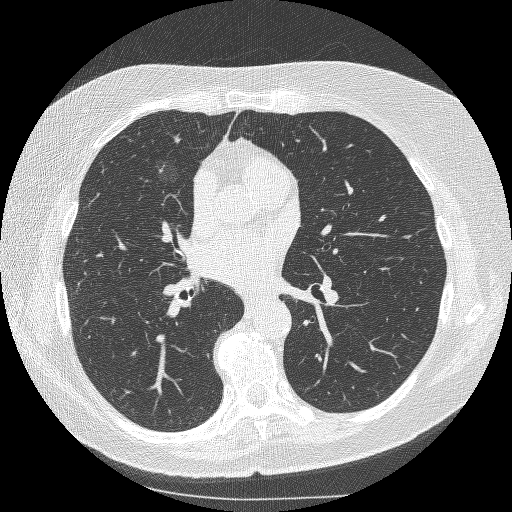
Axial chest CT slice 149 of 253 (counted from the lowest slice); 1.25 mm thick, image width 320 mm. Pulmonary nodule at left=150, top=158, right=185, bottom=185 (box = the union of the readers' outlines on this slice), outlined by two of the four readers; median longest diameter on this slice 19.7 mm (readers' outlines 16.1–23.3 mm). Ratings, median across the readers with their spread, for the whole nodule: texture 1/5 (non-solid) from both readers; margin 1/5 (indistinct) from both readers; sphericity 3.5/5 at the median of two readers, spread 3/5 (ovoid) to 4/5; calcification absent from both readers; internal structure soft tissue, both readers agreeing; median subtlety 2/5 (readers ranged 1–3); median malignancy likelihood 3.5/5 (readers ranged 3–4). Scale key (1–5): texture non-solid→solid, margin indistinct→circumscribed, sphericity linear→round, subtlety extremely subtle→obvious, malignancy likelihood highly unlikely→highly suspicious of cancer. Box edges are in pixels from the top-left corner of the image.
Tube voltage 120 kVp; convolution kernel BONE.